One axial slice (152 of 280, counting up from the lowest) of a chest CT acquired at 120 kVp with the BONE kernel; the image is 360 mm wide and the slice is 1.25 mm thick.
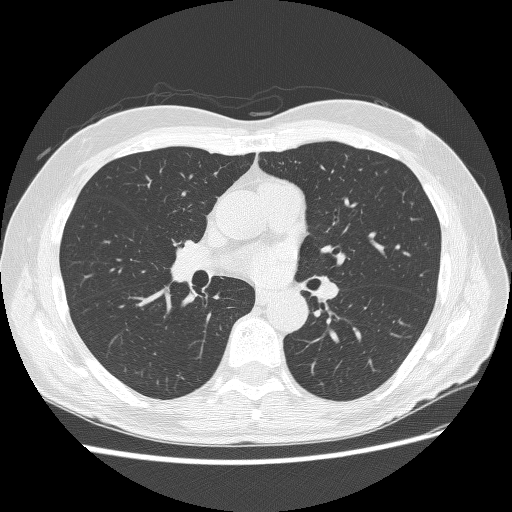
None of the four readers outlined a nodule of 3 mm or more on this slice.